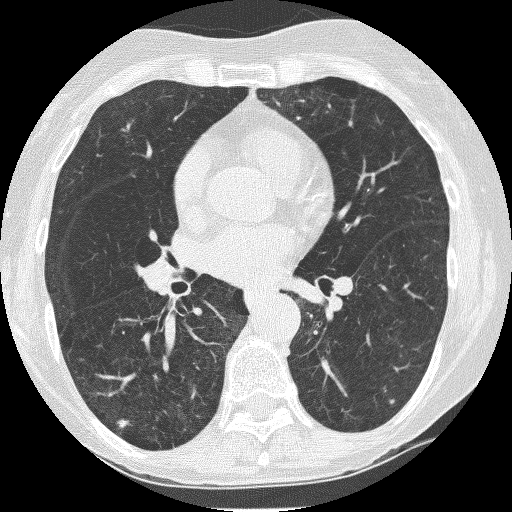
One axial slice (117 of 235, counting up from the lowest) of a chest CT acquired at 120 kVp with the BONE kernel; the image is 275 mm wide and the slice is 1.25 mm thick.
Pulmonary nodule at left=116, top=419, right=129, bottom=430 (box = the union of the readers' outlines on this slice), outlined by two of the four readers; median longest diameter on this slice 7.0 mm (readers' outlines 6.8–7.2 mm). Ratings, median across the readers with their spread, for the whole nodule: texture 5/5 (solid) from both readers; margin 3/5 at the median of two readers, spread 2/5 to 4/5; sphericity 3.5/5 at the median of two readers, spread 3/5 (ovoid) to 4/5; calcification absent from both readers; internal structure soft tissue from both readers; subtlety 3/5 at the median of two readers, spread 2–4; median malignancy likelihood 3.5/5 (readers ranged 3–4). Scale key (1–5): texture non-solid→solid, margin indistinct→circumscribed, sphericity linear→round, subtlety extremely subtle→obvious, malignancy likelihood highly unlikely→highly suspicious of cancer. Box edges are in pixels from the top-left corner of the image.